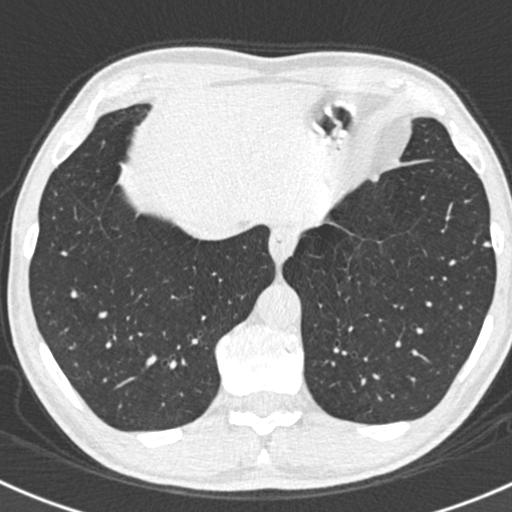
Axial chest CT slice 185 of 538 (counted from the lowest slice); tube voltage 120 kVp, convolution kernel B30f; slices 0.75 mm thick, image width 310 mm.
Pulmonary nodule at left=482, top=240, right=491, bottom=248 (box = the union of the readers' outlines on this slice), outlined by two of the four readers; longest diameter on this slice 5.2–5.7 mm across the two outlines. The readers' ratings, as ranges where they differ, for the whole nodule: texture 5/5 (solid), both readers agreeing; margin from 4/5 to 5/5 (circumscribed) across the two readers; sphericity from 2/5 to 3/5 (ovoid) across the two readers; calcification solid calcification, both readers agreeing; internal structure soft tissue, both readers agreeing; subtlety 3/5, both readers agreeing; malignancy likelihood 1/5 from both readers. Scale key (1–5): texture non-solid→solid, margin indistinct→circumscribed, sphericity linear→round, subtlety extremely subtle→obvious, malignancy likelihood highly unlikely→highly suspicious of cancer. Box edges are in pixels from the top-left corner of the image.